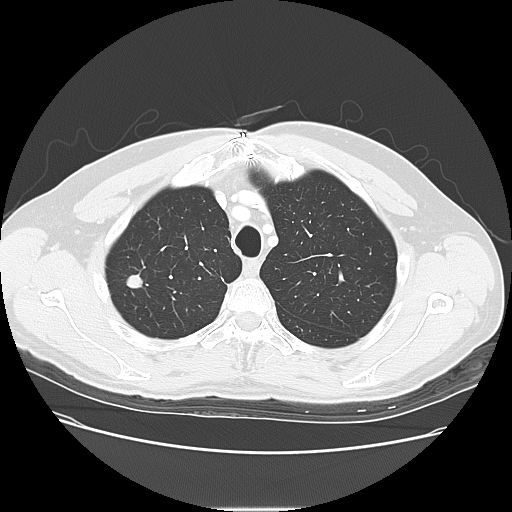
Slice 94/117 of a chest CT, counting up from the lowest; image width 370 mm, slice thickness 2.50 mm. Pulmonary nodule at left=126, top=272, right=144, bottom=289 (box = the union of the readers' outlines on this slice), outlined by all four readers; longest diameter on this slice 12.3–14.3 mm across the four outlines. Ratings across the readers, for the whole nodule: texture 5/5 (solid) from all four readers; margin from 4/5 to 5/5 (circumscribed) across the four readers; sphericity from 4/5 to 5/5 (round) across the four readers; calcification: absent (three), solid calcification (one); internal structure soft tissue from all four readers; subtlety 4–5/5 (the readers disagree); malignancy likelihood from 1/5 to 4/5 across the four readers. Scale key (1–5): texture non-solid→solid, margin indistinct→circumscribed, sphericity linear→round, subtlety extremely subtle→obvious, malignancy likelihood highly unlikely→highly suspicious of cancer. Box edges are in pixels from the top-left corner of the image.
Acquired at 120 kVp and reconstructed with the LUNG kernel.